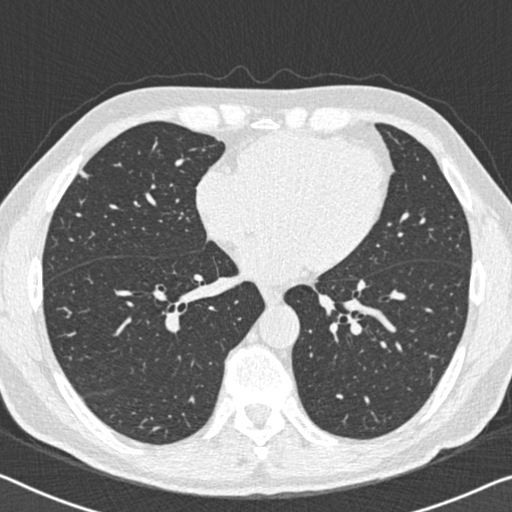
Axial slice 225 of 483 of a chest CT (slice 1 is the lowest), reconstructed with the B30f kernel at 120 kVp; 0.75 mm slice thickness and 334 mm image width.
Pulmonary nodule at left=78, top=169, right=90, bottom=179 (box = the union of the readers' outlines on this slice), outlined by all four readers; longest diameter on this slice 6.5–7.4 mm across the four outlines. Ratings across the readers, for the whole nodule: texture from 4/5 to 5/5 (solid) across the four readers; margin from 4/5 to 5/5 (circumscribed) across the four readers; sphericity from 3/5 (ovoid) to 5/5 (round) across the four readers; calcification absent from all four readers; internal structure soft tissue, all four readers agreeing; subtlety rated between 3 and 5 out of 5 by the four readers; malignancy likelihood from 2/5 to 4/5 across the four readers. Scale key (1–5): texture non-solid→solid, margin indistinct→circumscribed, sphericity linear→round, subtlety extremely subtle→obvious, malignancy likelihood highly unlikely→highly suspicious of cancer. Box edges are in pixels from the top-left corner of the image.